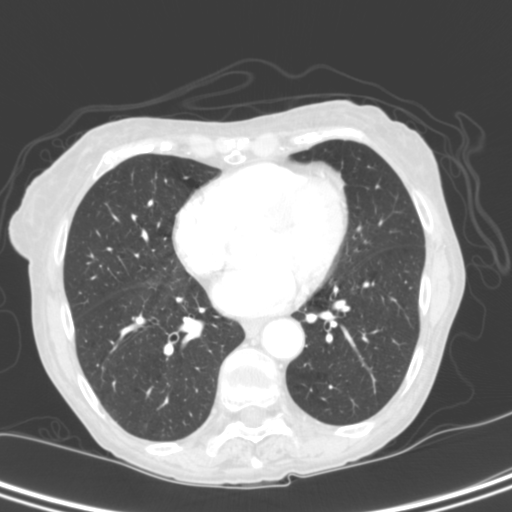
Axial chest CT slice 116 of 290 (counted from the lowest slice); 2.00 mm thick, image width 330 mm. No nodule of 3 mm or larger was outlined by any of the four readers on this slice.
Scan settings: 120 kVp, B reconstruction kernel.